One axial slice (161 of 445, counting up from the lowest) of a chest CT acquired at 120 kVp with the C kernel; the image is 346 mm wide and the slice is 1.50 mm thick.
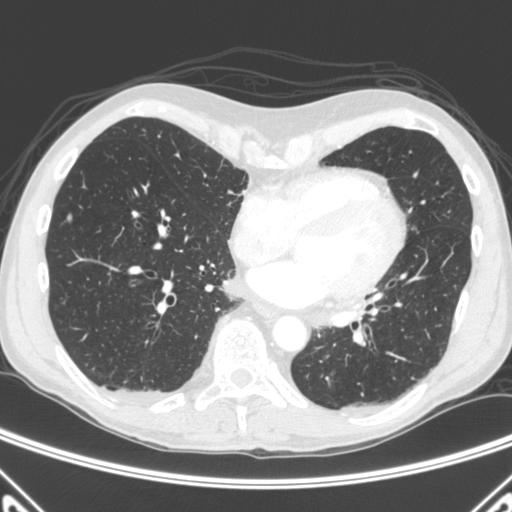
Pulmonary nodule, outlined by all four readers. Box on this slice left=66, top=213, right=73, bottom=223, the union of the readers' outlines on this slice; longest diameter on this slice 5.7 mm on average over the four outlines (3.6–6.4 mm). Ratings, by the readers' most common answer with dissent counted, for the whole nodule: most readers (three of four) put texture at 5/5 (solid), others 1/5 (non-solid) (one); margin split among the readers: 4/5 (two), 5/5 (circumscribed) (two); sphericity 4/5, all four readers agreeing; calcification absent from all four readers; internal structure soft tissue from all four readers; subtlety 5/5, all four readers agreeing; most readers (three of four) put malignancy likelihood at 3/5, others 4/5 (one). Scale key (1–5): texture non-solid→solid, margin indistinct→circumscribed, sphericity linear→round, subtlety extremely subtle→obvious, malignancy likelihood highly unlikely→highly suspicious of cancer. Box edges are in pixels from the top-left corner of the image.